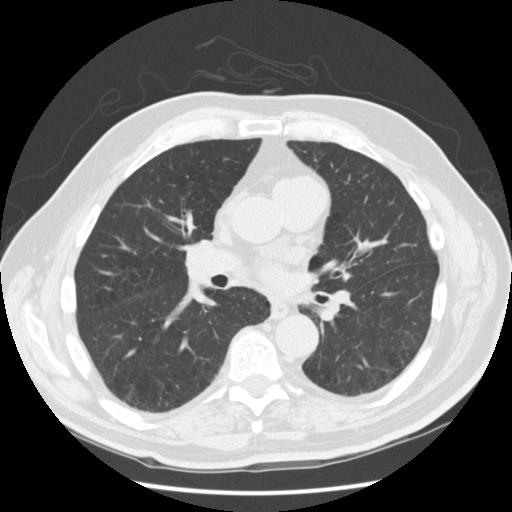
Slice 85/166 of a chest CT, counting up from the lowest; image width 370 mm, slice thickness 2.50 mm. No nodule 3 mm or larger was outlined here by any reader.
Acquired at 120 kVp and reconstructed with the STANDARD kernel.